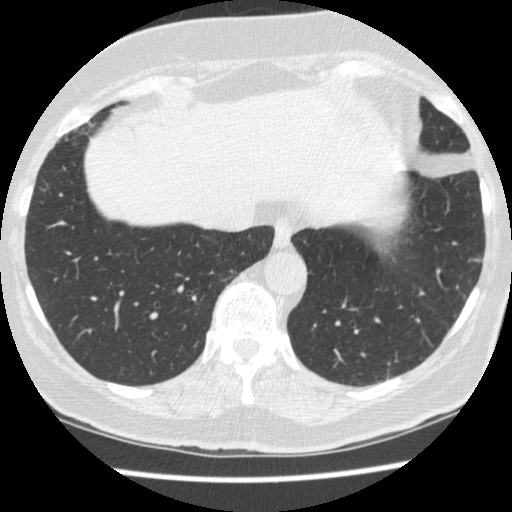
One axial slice (127 of 481, counting up from the lowest) of a chest CT acquired at 120 kVp with the STANDARD kernel; the image is 310 mm wide and the slice is 1.25 mm thick.
Pulmonary nodule, outlined by all four readers, three of them on this slice. Box on this slice left=471, top=258, right=481, bottom=263, the union of the readers' outlines on this slice; median longest diameter on this slice 2.2 mm (readers' outlines 1.4–6.8 mm). Median ratings and the readers' spread, for the whole nodule: texture 4.5/5 at the median of four readers, spread 4/5 to 5/5 (solid); margin 4/5 at the median of four readers, spread 1/5 (indistinct) to 5/5 (circumscribed); median sphericity 4.5/5 (readers ranged 3/5 (ovoid) to 5/5 (round)); calcification absent, all four readers agreeing; internal structure soft tissue from all four readers; subtlety 4/5, all four readers agreeing; median malignancy likelihood 3/5 (readers ranged 2–3). Scale key (1–5): texture non-solid→solid, margin indistinct→circumscribed, sphericity linear→round, subtlety extremely subtle→obvious, malignancy likelihood highly unlikely→highly suspicious of cancer. Box edges are in pixels from the top-left corner of the image.